Axial chest CT slice 195 of 474 (counted from the lowest slice); tube voltage 120 kVp, convolution kernel STANDARD; slices 1.25 mm thick, image width 370 mm.
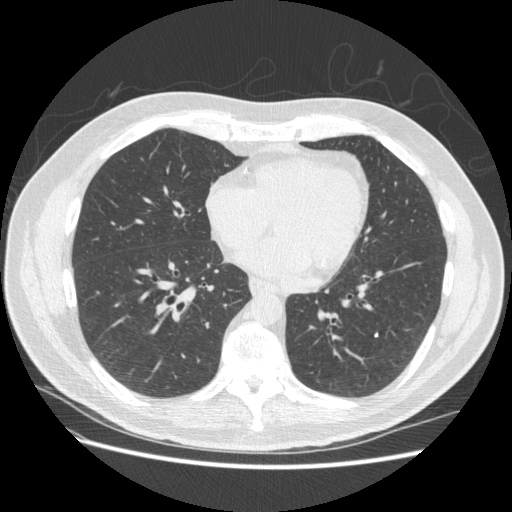
Pulmonary nodule at left=375, top=333, right=378, bottom=337 (box = that reader's outline on this slice), outlined by one of the four readers; longest diameter on this slice 3.6 mm. That reader's ratings, for the whole nodule: texture 5/5 (solid); margin 5/5 (circumscribed); sphericity 5/5 (round); calcification solid calcification; internal structure soft tissue; subtlety 4/5; malignancy likelihood 1/5. Scale key (1–5): texture non-solid→solid, margin indistinct→circumscribed, sphericity linear→round, subtlety extremely subtle→obvious, malignancy likelihood highly unlikely→highly suspicious of cancer. Box edges are in pixels from the top-left corner of the image.